Chest CT, axial plane, 120 kVp, kernel STANDARD. Slice 78/230 from the bottom of the scan; thickness 1.25 mm; image width 380 mm.
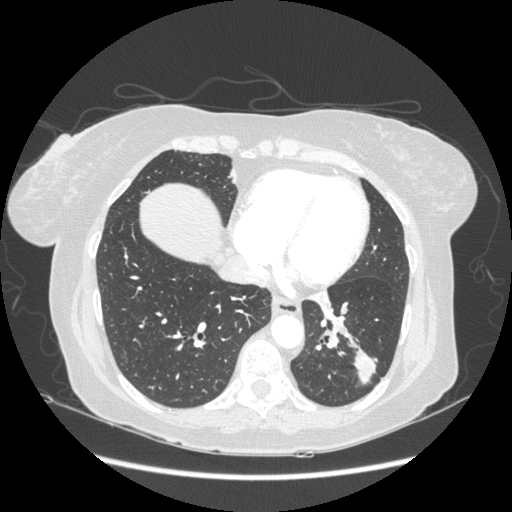
Pulmonary nodule, outlined by all four readers. Box on this slice left=352, top=349, right=378, bottom=385, the union of the readers' outlines on this slice; the four outlines give a longest diameter on this slice between 19.5 and 27.2 mm. Ratings across the readers, for the whole nodule: texture 5/5 (solid), all four readers agreeing; margin from 3/5 to 5/5 (circumscribed) across the four readers; sphericity from 3/5 (ovoid) to 5/5 (round) across the four readers; calcification absent, all four readers agreeing; internal structure soft tissue, all four readers agreeing; subtlety 5/5, all four readers agreeing; malignancy likelihood rated between 3 and 5 out of 5 by the four readers. Scale key (1–5): texture non-solid→solid, margin indistinct→circumscribed, sphericity linear→round, subtlety extremely subtle→obvious, malignancy likelihood highly unlikely→highly suspicious of cancer. Box edges are in pixels from the top-left corner of the image.